Axial slice 196 of 280 of a chest CT (slice 1 is the lowest), reconstructed with the B kernel at 120 kVp; 2.00 mm slice thickness and 346 mm image width.
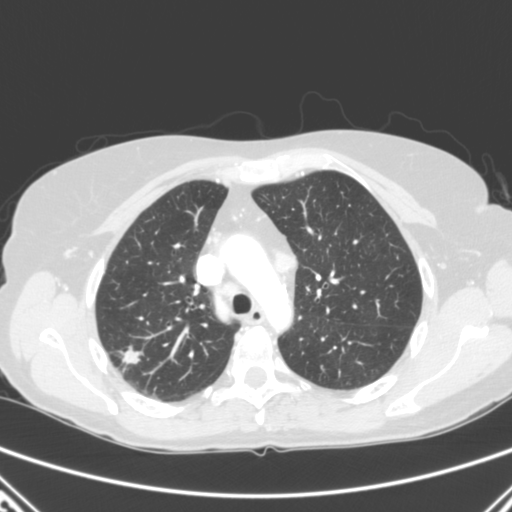
Pulmonary nodule, outlined three times (the source holds two more outlines, not used). Box on this slice left=110, top=345, right=144, bottom=373, the union of the readers' outlines on this slice; median longest diameter on this slice 16.3 mm (readers' outlines 14.5–23.1 mm). Median ratings and the readers' spread, for the whole nodule: median texture 5/5 (solid) (readers ranged 4/5 to 5/5 (solid)); margin 3/5 at the median of three readers, spread 3/5 to 4/5; median sphericity 3/5 (ovoid) (readers ranged 2/5 to 5/5 (round)); calcification absent, all three readers agreeing; internal structure soft tissue, all three readers agreeing; subtlety 5/5, all three readers agreeing; malignancy likelihood 5/5 at the median of three readers, spread 4–5. Scale key (1–5): texture non-solid→solid, margin indistinct→circumscribed, sphericity linear→round, subtlety extremely subtle→obvious, malignancy likelihood highly unlikely→highly suspicious of cancer. Box edges are in pixels from the top-left corner of the image.